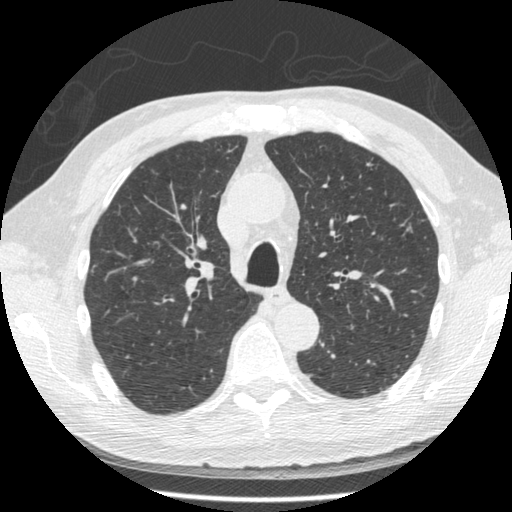
One axial slice (329 of 481, counting up from the lowest) of a chest CT acquired at 120 kVp with the STANDARD kernel; the image is 340 mm wide and the slice is 1.25 mm thick.
Pulmonary nodule at left=366, top=162, right=373, bottom=166 (box = the union of the readers' outlines on this slice), outlined by two of the four readers; longest diameter on this slice 4.9 mm on average over the two outlines (4.7–5.1 mm). The readers' prevailing ratings and who disagreed, for the whole nodule: texture split among the readers: 2/5 (one), 4/5 (one); margin split among the readers: 1/5 (indistinct) (one), 4/5 (one); sphericity split among the readers: 2/5 (one), 3/5 (ovoid) (one); calcification absent, both readers agreeing; internal structure soft tissue from both readers; subtlety split among the readers: 2/5 (one), 4/5 (one); malignancy likelihood split among the readers: 1/5 (one), 3/5 (one). Scale key (1–5): texture non-solid→solid, margin indistinct→circumscribed, sphericity linear→round, subtlety extremely subtle→obvious, malignancy likelihood highly unlikely→highly suspicious of cancer. Box edges are in pixels from the top-left corner of the image.